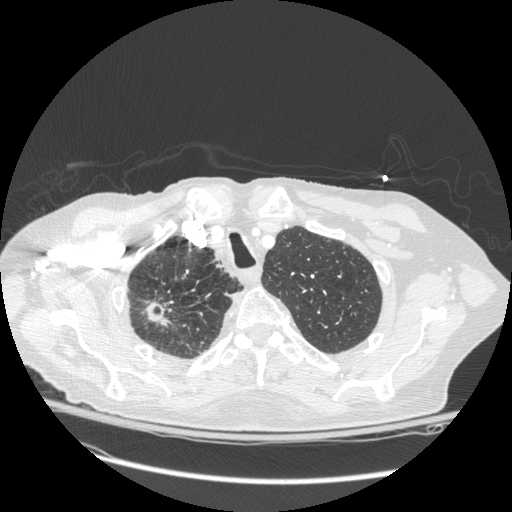
One axial slice (229 of 272, counting up from the lowest) of a chest CT acquired at 120 kVp with the STANDARD kernel; the image is 380 mm wide and the slice is 1.25 mm thick.
Pulmonary nodule, outlined by all four readers. Box on this slice left=146, top=301, right=169, bottom=325, the union of the readers' outlines on this slice; the four outlines give a longest diameter on this slice between 13.6 and 20.6 mm. The readers' ratings, as ranges where they differ, for the whole nodule: texture 5/5 (solid) from all four readers; margin from 3/5 to 5/5 (circumscribed) across the four readers; sphericity from 3/5 (ovoid) to 4/5 across the four readers; calcification absent from all four readers; internal structure soft tissue, all four readers agreeing; subtlety 5/5, all four readers agreeing; malignancy likelihood rated between 4 and 5 out of 5 by the four readers. Scale key (1–5): texture non-solid→solid, margin indistinct→circumscribed, sphericity linear→round, subtlety extremely subtle→obvious, malignancy likelihood highly unlikely→highly suspicious of cancer. Box edges are in pixels from the top-left corner of the image.